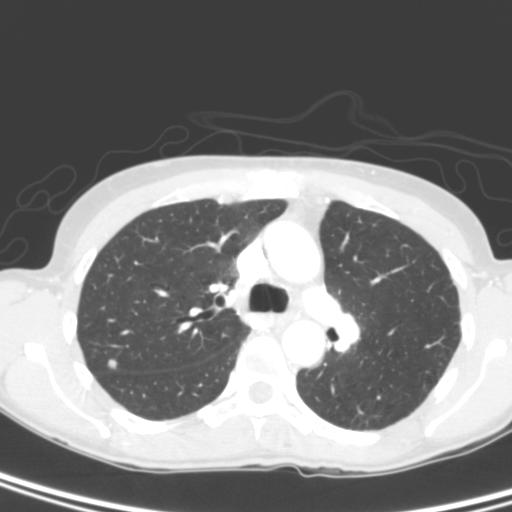
Axial chest CT slice 186 of 280 (counted from the lowest slice); tube voltage 120 kVp, convolution kernel B; slices 2.00 mm thick, image width 293 mm.
Pulmonary nodule outlined by all four readers; box left=106, top=358, right=118, bottom=371 (the union of the readers' outlines on this slice); longest diameter on this slice 5.4–8.4 mm across the four outlines. Ratings across the readers, for the whole nodule: texture from 4/5 to 5/5 (solid) across the four readers; margin from 4/5 to 5/5 (circumscribed) across the four readers; sphericity from 3/5 (ovoid) to 5/5 (round) across the four readers; calcification absent from all four readers; internal structure soft tissue, all four readers agreeing; subtlety 2–5/5 (the readers disagree); malignancy likelihood from 2/5 to 4/5 across the four readers. Scale key (1–5): texture non-solid→solid, margin indistinct→circumscribed, sphericity linear→round, subtlety extremely subtle→obvious, malignancy likelihood highly unlikely→highly suspicious of cancer. Box edges are in pixels from the top-left corner of the image.